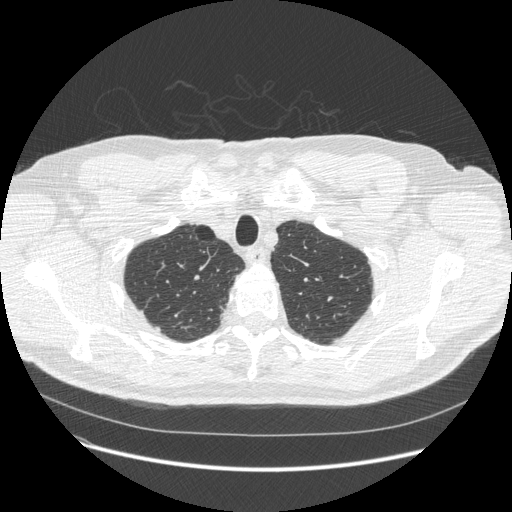
One axial slice (459 of 541, counting up from the lowest) of a chest CT acquired at 120 kVp with the STANDARD kernel; the image is 400 mm wide and the slice is 1.25 mm thick.
Pulmonary nodule outlined by one of the four readers; box left=155, top=326, right=160, bottom=331 (that reader's outline on this slice); longest diameter on this slice 5.0 mm. Ratings by that reader, for the whole nodule: texture 5/5 (solid); margin 5/5 (circumscribed); sphericity 4/5; calcification absent; internal structure soft tissue; subtlety 5/5; malignancy likelihood 3/5. Scale key (1–5): texture non-solid→solid, margin indistinct→circumscribed, sphericity linear→round, subtlety extremely subtle→obvious, malignancy likelihood highly unlikely→highly suspicious of cancer. Box edges are in pixels from the top-left corner of the image.